Chest CT, axial plane, 135 kVp, kernel FC01. Slice 68/100 from the bottom of the scan; thickness 3.00 mm; image width 276 mm.
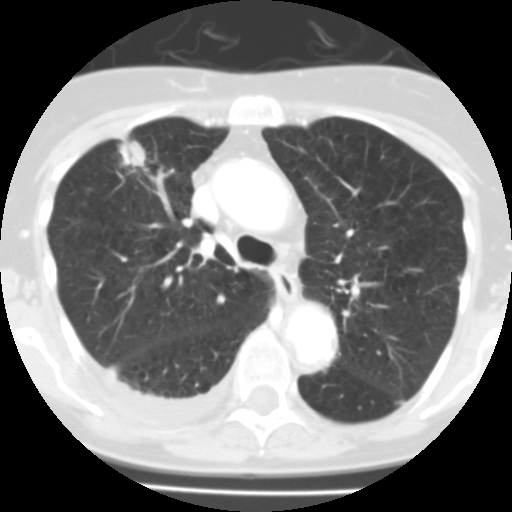
Pulmonary nodule, outlined by all four readers. Box on this slice left=112, top=134, right=156, bottom=181, the union of the readers' outlines on this slice; longest diameter on this slice 14.9–26.4 mm across the four outlines. Ratings across the readers, for the whole nodule: texture from 4/5 to 5/5 (solid) across the four readers; margin from 1/5 (indistinct) to 4/5 across the four readers; sphericity from 3/5 (ovoid) to 5/5 (round) across the four readers; calcification absent from all four readers; internal structure soft tissue from all four readers; subtlety 5/5 from all four readers; malignancy likelihood from 4/5 to 5/5 across the four readers. Scale key (1–5): texture non-solid→solid, margin indistinct→circumscribed, sphericity linear→round, subtlety extremely subtle→obvious, malignancy likelihood highly unlikely→highly suspicious of cancer. Box edges are in pixels from the top-left corner of the image.